Axial chest CT slice 292 of 408 (counted from the lowest slice); tube voltage 120 kVp, convolution kernel B30f; slices 0.75 mm thick, image width 272 mm.
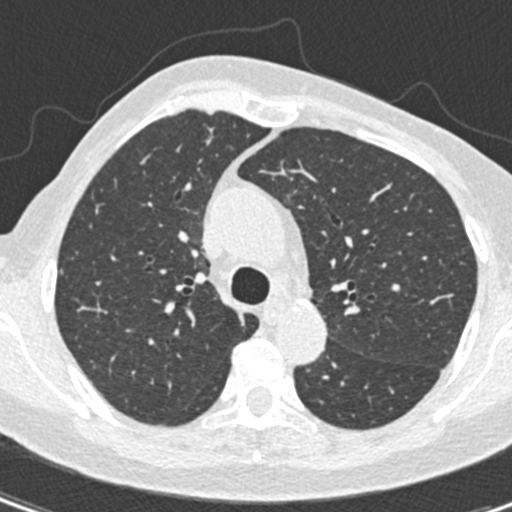
Pulmonary nodule at left=59, top=269, right=63, bottom=275 (box = that reader's outline on this slice), outlined by one of the four readers; longest diameter on this slice 3.4 mm. That reader's ratings, for the whole nodule: texture 5/5 (solid); margin 5/5 (circumscribed); sphericity 5/5 (round); calcification absent; internal structure soft tissue; subtlety 5/5; malignancy likelihood 3/5. Scale key (1–5): texture non-solid→solid, margin indistinct→circumscribed, sphericity linear→round, subtlety extremely subtle→obvious, malignancy likelihood highly unlikely→highly suspicious of cancer. Box edges are in pixels from the top-left corner of the image.